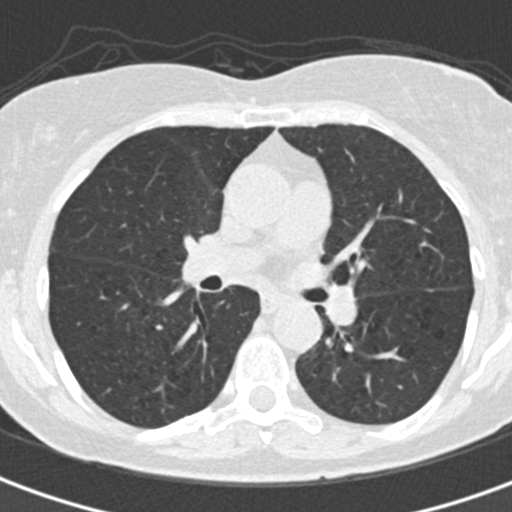
Axial chest CT slice 116 of 193 (counted from the lowest slice); tube voltage 120 kVp, convolution kernel B30f; slices 2.00 mm thick, image width 280 mm.
Pulmonary nodule outlined by two of the four readers, one of them on this slice; box left=428, top=289, right=434, bottom=292 (the one reader's outline on this slice); longest diameter on this slice 3.5 mm. The readers' prevailing ratings and who disagreed, for the whole nodule: texture 5/5 (solid) from both readers; margin 5/5 (circumscribed) from both readers; sphericity split among the readers: 2/5 (one), 3/5 (ovoid) (one); calcification absent, both readers agreeing; internal structure soft tissue, both readers agreeing; subtlety split among the readers: 2/5 (one), 3/5 (one); malignancy likelihood split among the readers: 2/5 (one), 3/5 (one). Scale key (1–5): texture non-solid→solid, margin indistinct→circumscribed, sphericity linear→round, subtlety extremely subtle→obvious, malignancy likelihood highly unlikely→highly suspicious of cancer. Box edges are in pixels from the top-left corner of the image.